Chest CT, axial plane, 135 kVp, kernel FC01. Slice 45/109 from the bottom of the scan; thickness 3.00 mm; image width 369 mm.
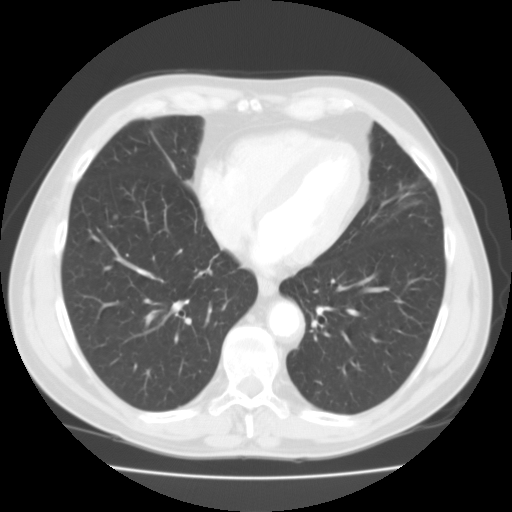
Pulmonary nodule outlined by two of the four readers; box left=114, top=215, right=119, bottom=220 (the union of the readers' outlines on this slice); median longest diameter on this slice 3.4 mm (readers' outlines 2.6–4.2 mm). Median ratings and the readers' spread, for the whole nodule: texture 5/5 (solid) from both readers; margin 5/5 (circumscribed) from both readers; sphericity 4.5/5 at the median of two readers, spread 4/5 to 5/5 (round); calcification absent from both readers; internal structure soft tissue, both readers agreeing; subtlety 3.5/5 at the median of two readers, spread 3–4; malignancy likelihood 2/5 at the median of two readers, spread 1–3. Scale key (1–5): texture non-solid→solid, margin indistinct→circumscribed, sphericity linear→round, subtlety extremely subtle→obvious, malignancy likelihood highly unlikely→highly suspicious of cancer. Box edges are in pixels from the top-left corner of the image.